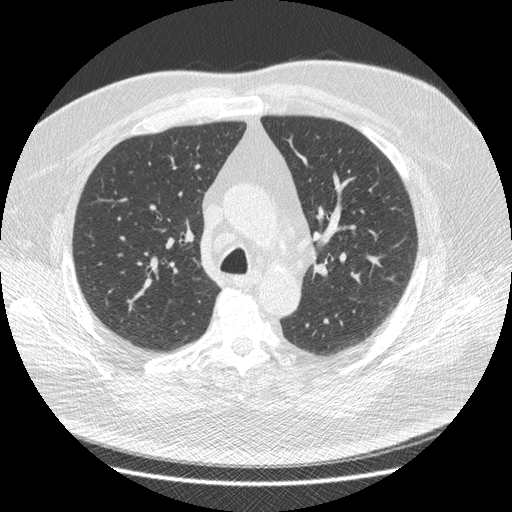
Axial slice 286 of 426 of a chest CT (slice 1 is the lowest), reconstructed with the STANDARD kernel at 120 kVp; 1.25 mm slice thickness and 380 mm image width.
This slice carries no reader outline of a nodule 3 mm or larger.